Chest CT, axial plane, 120 kVp, kernel STANDARD. Slice 88/144 from the bottom of the scan; thickness 2.50 mm; image width 400 mm.
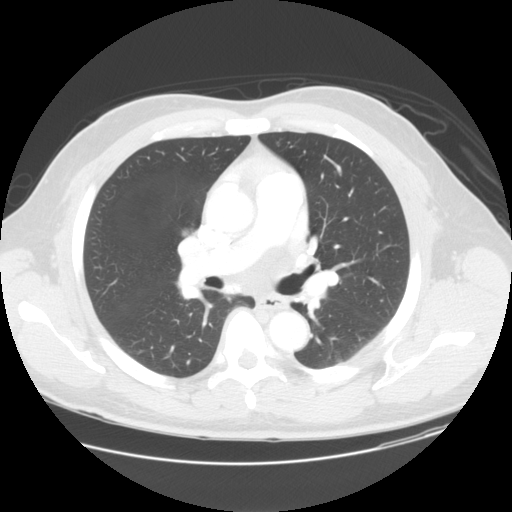
Pulmonary nodule, outlined by three of the four readers, two of them on this slice. Box on this slice left=182, top=228, right=196, bottom=237, the union of the readers' outlines on this slice; median longest diameter on this slice 11.0 mm (readers' outlines 10.2–11.9 mm). Median ratings and the readers' spread, for the whole nodule: texture 5/5 (solid) from all three readers; margin 4/5 at the median of three readers, spread 4/5 to 5/5 (circumscribed); sphericity 3/5 (ovoid) at the median of three readers, spread 3/5 (ovoid) to 4/5; calcification: absent (two), non-central calcification (one); internal structure soft tissue, all three readers agreeing; median subtlety 4/5 (readers ranged 4–5); median malignancy likelihood 4/5 (readers ranged 3–4). Scale key (1–5): texture non-solid→solid, margin indistinct→circumscribed, sphericity linear→round, subtlety extremely subtle→obvious, malignancy likelihood highly unlikely→highly suspicious of cancer. Box edges are in pixels from the top-left corner of the image.